Axial chest CT slice 111 of 535 (counted from the lowest slice); tube voltage 120 kVp, convolution kernel STANDARD; slices 1.25 mm thick, image width 340 mm.
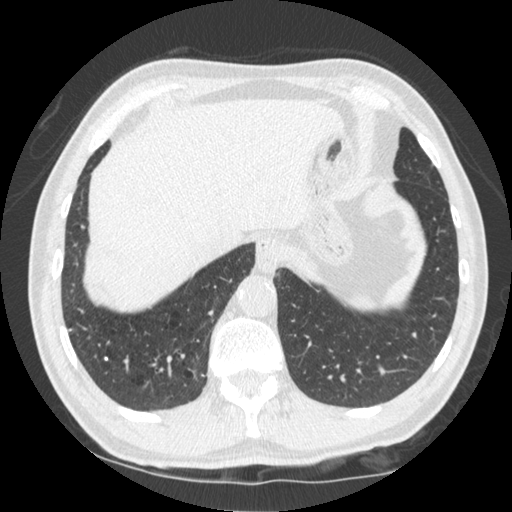
Pulmonary nodule outlined by one of the four readers; box left=79, top=224, right=85, bottom=229 (that reader's outline on this slice); longest diameter on this slice 4.8 mm. Ratings by that reader, for the whole nodule: texture 5/5 (solid); margin 5/5 (circumscribed); sphericity 5/5 (round); calcification solid calcification; internal structure soft tissue; subtlety 5/5; malignancy likelihood 1/5. Scale key (1–5): texture non-solid→solid, margin indistinct→circumscribed, sphericity linear→round, subtlety extremely subtle→obvious, malignancy likelihood highly unlikely→highly suspicious of cancer. Box edges are in pixels from the top-left corner of the image.